Axial slice 364 of 490 of a chest CT (slice 1 is the lowest), reconstructed with the STANDARD kernel at 120 kVp; 1.25 mm slice thickness and 330 mm image width.
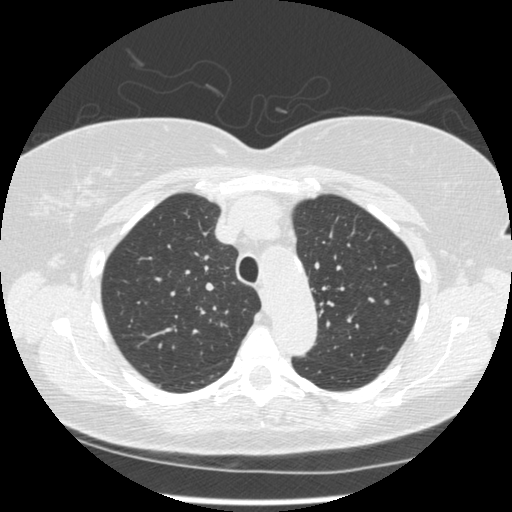
Pulmonary nodule at left=384, top=298, right=390, bottom=305 (box = the union of the readers' outlines on this slice), outlined by two of the four readers; median longest diameter on this slice 5.1 mm (readers' outlines 5.0–5.2 mm). Median ratings and the readers' spread, for the whole nodule: texture 5/5 (solid) from both readers; median margin 4/5 (readers ranged 3/5 to 5/5 (circumscribed)); sphericity 4.5/5 at the median of two readers, spread 4/5 to 5/5 (round); calcification absent, both readers agreeing; internal structure soft tissue, both readers agreeing; subtlety 4/5 at the median of two readers, spread 3–5; malignancy likelihood 3/5, both readers agreeing. Scale key (1–5): texture non-solid→solid, margin indistinct→circumscribed, sphericity linear→round, subtlety extremely subtle→obvious, malignancy likelihood highly unlikely→highly suspicious of cancer. Box edges are in pixels from the top-left corner of the image.